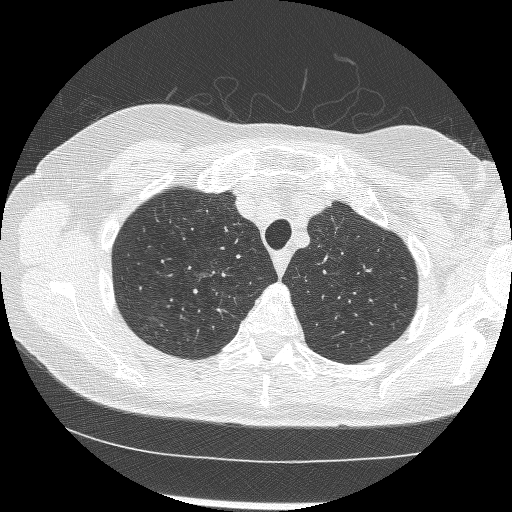
Axial slice 205 of 246 of a chest CT (slice 1 is the lowest), reconstructed with the BONE kernel at 120 kVp; 1.25 mm slice thickness and 300 mm image width.
Pulmonary nodule at left=194, top=272, right=210, bottom=278 (box = the one reader's outline on this slice), outlined by all four readers, one of them on this slice; longest diameter on this slice 9.4 mm. The readers' prevailing ratings and who disagreed, for the whole nodule: texture 5/5 (solid) by two of four readers; the rest gave 3/5 (part-solid) (one), 4/5 (one); margin 3/5 by two of four readers; the rest gave 1/5 (indistinct) (one), 2/5 (one); most readers (three of four) put sphericity at 2/5, others 3/5 (ovoid) (one); calcification absent from all four readers; internal structure soft tissue from all four readers; subtlety 3/5 by two of four readers; the rest gave 4/5 (one), 5/5 (one); malignancy likelihood 4/5 by two of four readers; the rest gave 3/5 (one), 5/5 (one). Scale key (1–5): texture non-solid→solid, margin indistinct→circumscribed, sphericity linear→round, subtlety extremely subtle→obvious, malignancy likelihood highly unlikely→highly suspicious of cancer. Box edges are in pixels from the top-left corner of the image.